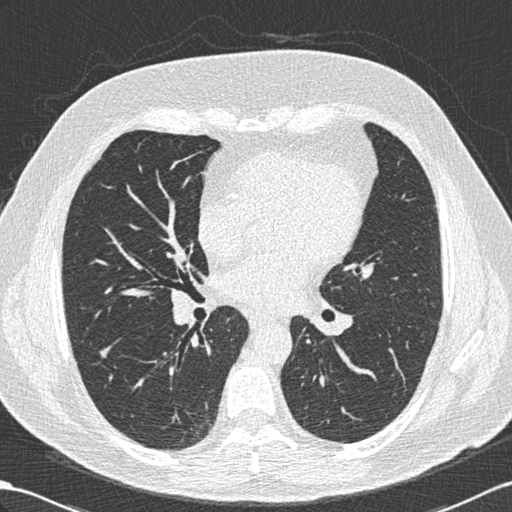
Axial slice 306 of 636 of a chest CT (slice 1 is the lowest), reconstructed with the B30f kernel at 120 kVp; 0.60 mm slice thickness and 353 mm image width.
Pulmonary nodule, outlined by all four readers. Box on this slice left=99, top=345, right=113, bottom=359, the union of the readers' outlines on this slice; median longest diameter on this slice 9.7 mm (readers' outlines 9.3–11.9 mm). Median ratings and the readers' spread, for the whole nodule: texture 5/5 (solid) at the median of four readers, spread 4/5 to 5/5 (solid); median margin 4/5 (readers ranged 3/5 to 5/5 (circumscribed)); sphericity 3/5 (ovoid), all four readers agreeing; calcification absent from all four readers; internal structure soft tissue from all four readers; subtlety 4/5 at the median of four readers, spread 3–5; malignancy likelihood 3/5 from all four readers. Scale key (1–5): texture non-solid→solid, margin indistinct→circumscribed, sphericity linear→round, subtlety extremely subtle→obvious, malignancy likelihood highly unlikely→highly suspicious of cancer. Box edges are in pixels from the top-left corner of the image.